Axial chest CT slice 128 of 183 (counted from the lowest slice); tube voltage 120 kVp, convolution kernel B30f; slices 2.00 mm thick, image width 340 mm.
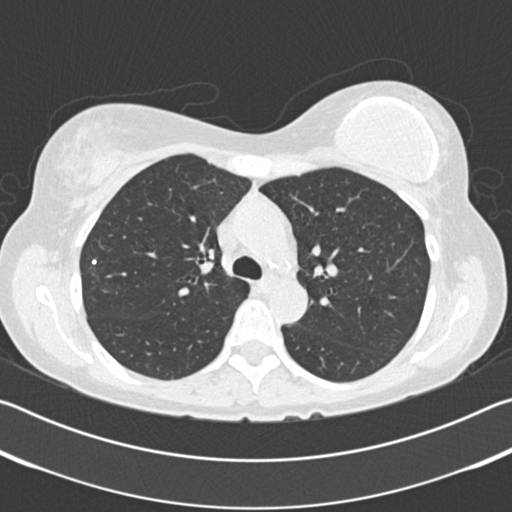
Pulmonary nodule outlined by three of the four readers, two of them on this slice; box left=91, top=259, right=96, bottom=265 (the union of the readers' outlines on this slice); longest diameter on this slice 4.5 mm on average over the two outlines (4.5 mm). Ratings, by the readers' most common answer with dissent counted, for the whole nodule: texture split among the readers: 3/5 (part-solid) (one), 4/5 (one), 5/5 (solid) (one); margin split among the readers: 2/5 (one), 3/5 (one), 5/5 (circumscribed) (one); sphericity 5/5 (round) by two of three readers; the rest gave 4/5 (one); calcification absent by two of three readers, solid calcification (one); internal structure soft tissue from all three readers; most readers (two of three) put subtlety at 5/5, others 2/5 (one); malignancy likelihood split among the readers: 1/5 (one), 3/5 (one), 5/5 (one). Scale key (1–5): texture non-solid→solid, margin indistinct→circumscribed, sphericity linear→round, subtlety extremely subtle→obvious, malignancy likelihood highly unlikely→highly suspicious of cancer. Box edges are in pixels from the top-left corner of the image.